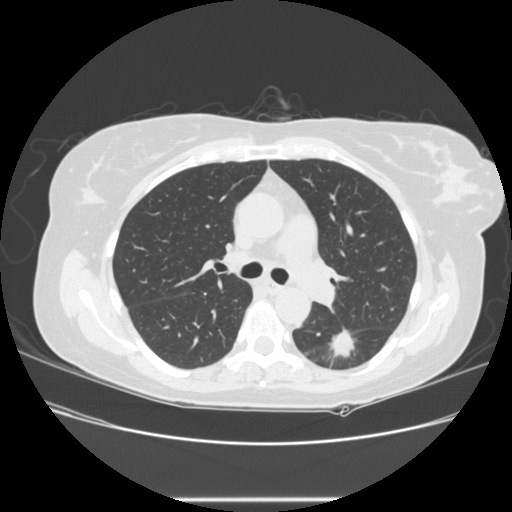
Axial chest CT slice 159 of 245 (counted from the lowest slice); tube voltage 120 kVp, convolution kernel STANDARD; slices 1.25 mm thick, image width 374 mm.
Pulmonary nodule, outlined by all four readers. Box on this slice left=326, top=325, right=362, bottom=368, the union of the readers' outlines on this slice; longest diameter on this slice 26.8 mm on average over the four outlines (21.6–33.2 mm). The readers' prevailing ratings and who disagreed, for the whole nodule: texture 5/5 (solid), all four readers agreeing; margin 4/5 by two of four readers; the rest gave 1/5 (indistinct) (one), 3/5 (one); sphericity 2/5 by two of four readers; the rest gave 3/5 (ovoid) (one), 4/5 (one); calcification absent, all four readers agreeing; internal structure soft tissue, all four readers agreeing; subtlety 5/5 from all four readers; most readers (three of four) put malignancy likelihood at 5/5, others 4/5 (one). Scale key (1–5): texture non-solid→solid, margin indistinct→circumscribed, sphericity linear→round, subtlety extremely subtle→obvious, malignancy likelihood highly unlikely→highly suspicious of cancer. Box edges are in pixels from the top-left corner of the image.